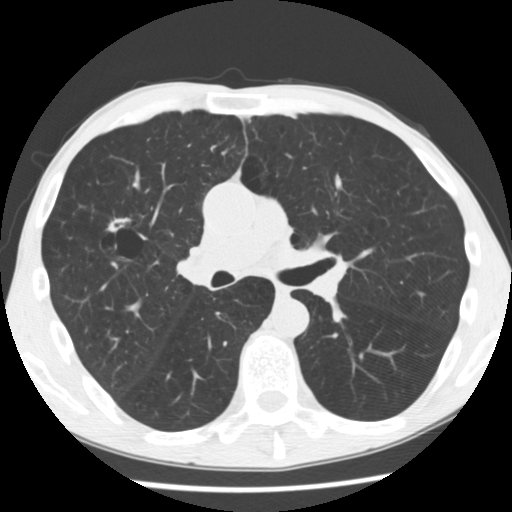
Axial chest CT slice 165 of 292 (counted from the lowest slice); tube voltage 120 kVp, convolution kernel STANDARD; slices 2.50 mm thick, image width 330 mm.
Pulmonary nodule outlined three times (the source holds two more outlines, not used); box left=104, top=216, right=133, bottom=232 (the union of the readers' outlines on this slice); median longest diameter on this slice 18.0 mm (readers' outlines 15.0–18.8 mm). Median ratings and the readers' spread, for the whole nodule: texture 5/5 (solid), all three readers agreeing; median margin 3/5 (readers ranged 2/5 to 4/5); sphericity 3/5 (ovoid) at the median of three readers, spread 2/5 to 4/5; calcification absent from all three readers; internal structure soft tissue from all three readers; median subtlety 4/5 (readers ranged 4–5); malignancy likelihood 5/5 at the median of three readers, spread 3–5. Scale key (1–5): texture non-solid→solid, margin indistinct→circumscribed, sphericity linear→round, subtlety extremely subtle→obvious, malignancy likelihood highly unlikely→highly suspicious of cancer. Box edges are in pixels from the top-left corner of the image.